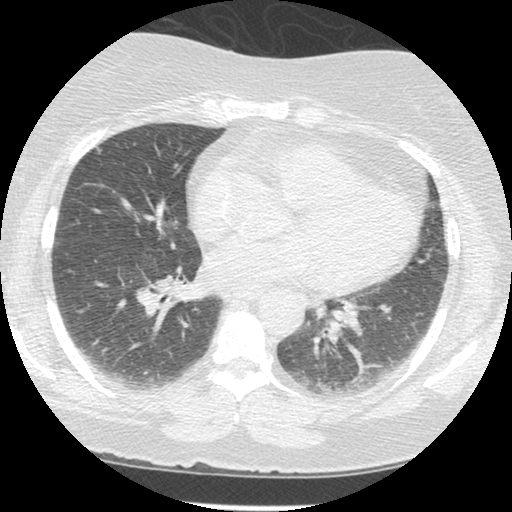
Axial slice 149 of 381 of a chest CT (slice 1 is the lowest), reconstructed with the STANDARD kernel at 120 kVp; 1.25 mm slice thickness and 320 mm image width.
Pulmonary nodule at left=96, top=148, right=103, bottom=154 (box = the union of the readers' outlines on this slice), outlined by three of the four readers; longest diameter on this slice 3.1–5.0 mm across the three outlines. Ratings across the readers, for the whole nodule: texture from 1/5 (non-solid) to 5/5 (solid) across the three readers; margin from 3/5 to 5/5 (circumscribed) across the three readers; sphericity from 3/5 (ovoid) to 5/5 (round) across the three readers; calcification absent, all three readers agreeing; internal structure soft tissue, all three readers agreeing; subtlety rated between 3 and 5 out of 5 by the three readers; malignancy likelihood rated between 2 and 3 out of 5 by the three readers. Scale key (1–5): texture non-solid→solid, margin indistinct→circumscribed, sphericity linear→round, subtlety extremely subtle→obvious, malignancy likelihood highly unlikely→highly suspicious of cancer. Box edges are in pixels from the top-left corner of the image.